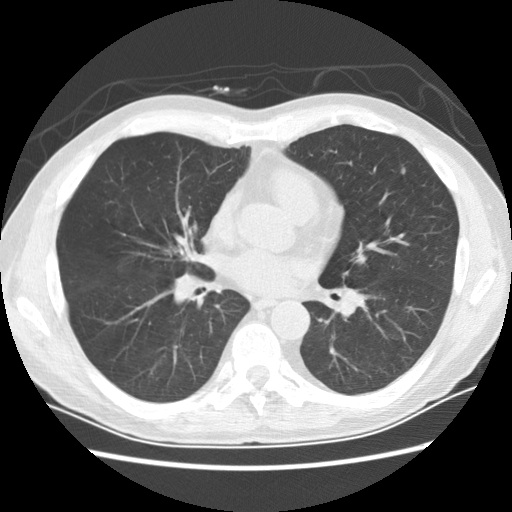
Axial chest CT slice 72 of 154 (counted from the lowest slice); tube voltage 120 kVp, convolution kernel STANDARD; slices 2.50 mm thick, image width 350 mm.
Pulmonary nodule, outlined by two of the four readers. Box on this slice left=400, top=167, right=406, bottom=175, the union of the readers' outlines on this slice; longest diameter on this slice 5.6 mm on average over the two outlines (5.6 mm). Ratings, by the readers' most common answer with dissent counted, for the whole nodule: texture 5/5 (solid), both readers agreeing; margin split among the readers: 3/5 (one), 5/5 (circumscribed) (one); sphericity split among the readers: 3/5 (ovoid) (one), 4/5 (one); calcification absent from both readers; internal structure soft tissue, both readers agreeing; subtlety split among the readers: 2/5 (one), 4/5 (one); malignancy likelihood 2/5, both readers agreeing. Scale key (1–5): texture non-solid→solid, margin indistinct→circumscribed, sphericity linear→round, subtlety extremely subtle→obvious, malignancy likelihood highly unlikely→highly suspicious of cancer. Box edges are in pixels from the top-left corner of the image.